Chest CT, axial plane, 120 kVp, kernel STANDARD. Slice 146/375 from the bottom of the scan; thickness 1.25 mm; image width 320 mm.
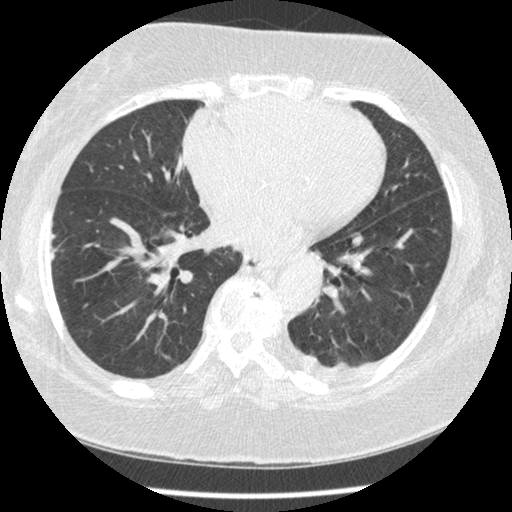
No nodule 3 mm or larger was outlined here by any reader.